Chest CT, axial plane, 120 kVp, kernel B. Slice 112/280 from the bottom of the scan; thickness 2.00 mm; image width 293 mm.
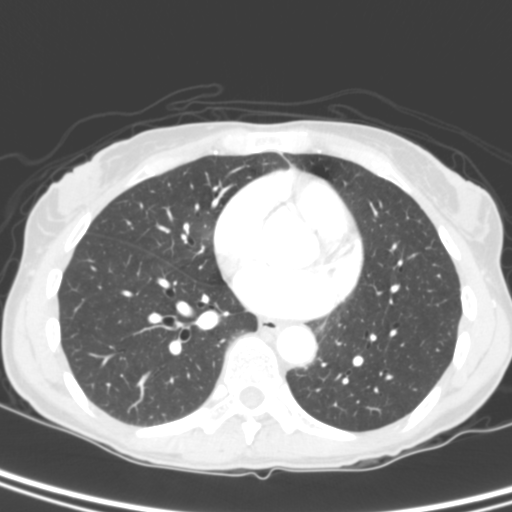
No nodule of 3 mm or larger was outlined by any of the four readers on this slice.